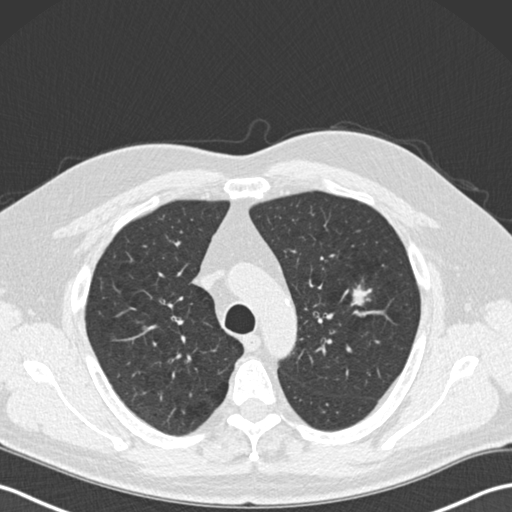
Chest CT, axial plane, 120 kVp, kernel B30f. Slice 141/191 from the bottom of the scan; thickness 2.00 mm; image width 350 mm.
Pulmonary nodule outlined by all four readers; box left=350, top=283, right=371, bottom=306 (the union of the readers' outlines on this slice); the four outlines give a longest diameter on this slice between 12.2 and 18.5 mm. The readers' ratings, as ranges where they differ, for the whole nodule: texture 5/5 (solid), all four readers agreeing; margin from 3/5 to 5/5 (circumscribed) across the four readers; sphericity from 3/5 (ovoid) to 4/5 across the four readers; calcification absent, all four readers agreeing; internal structure soft tissue from all four readers; subtlety 5/5 from all four readers; malignancy likelihood rated between 4 and 5 out of 5 by the four readers. Scale key (1–5): texture non-solid→solid, margin indistinct→circumscribed, sphericity linear→round, subtlety extremely subtle→obvious, malignancy likelihood highly unlikely→highly suspicious of cancer. Box edges are in pixels from the top-left corner of the image.